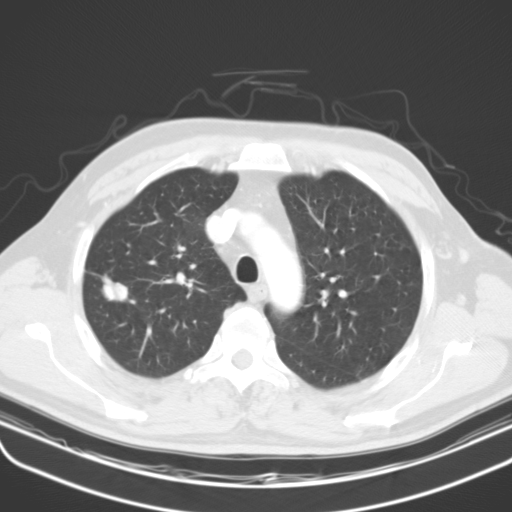
Chest CT, axial plane, 130 kVp, kernel B31s. Slice 108/134 from the bottom of the scan; thickness 3.00 mm; image width 366 mm.
Pulmonary nodule outlined by all four readers; box left=101, top=273, right=130, bottom=303 (the union of the readers' outlines on this slice); the four outlines give a longest diameter on this slice between 23.4 and 24.8 mm. The readers' ratings, as ranges where they differ, for the whole nodule: texture from 4/5 to 5/5 (solid) across the four readers; margin from 3/5 to 5/5 (circumscribed) across the four readers; sphericity from 3/5 (ovoid) to 4/5 across the four readers; calcification: absent (three), central calcification (one); internal structure soft tissue from all four readers; subtlety 5/5, all four readers agreeing; malignancy likelihood 1–5/5 (the readers disagree). Scale key (1–5): texture non-solid→solid, margin indistinct→circumscribed, sphericity linear→round, subtlety extremely subtle→obvious, malignancy likelihood highly unlikely→highly suspicious of cancer. Box edges are in pixels from the top-left corner of the image.